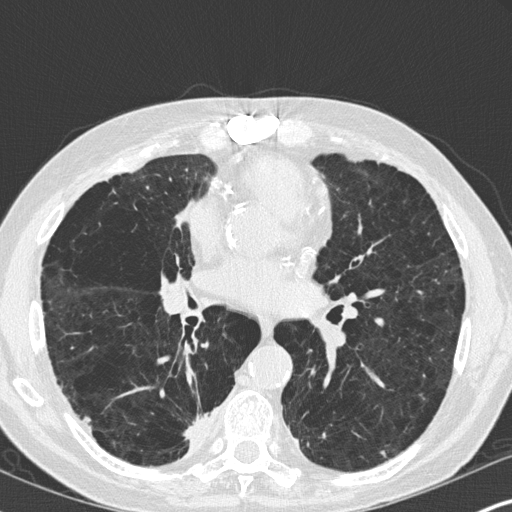
Chest CT, axial plane, 120 kVp, kernel B45f. Slice 164/347 from the bottom of the scan; thickness 1.00 mm; image width 320 mm.
Pulmonary nodule outlined by all four readers, two of them on this slice; box left=380, top=450, right=387, bottom=458 (the union of the readers' outlines on this slice); the two outlines give a longest diameter on this slice between 4.2 and 6.6 mm. The readers' ratings, as ranges where they differ, for the whole nodule: texture 5/5 (solid), all four readers agreeing; margin from 3/5 to 5/5 (circumscribed) across the four readers; sphericity from 2/5 to 5/5 (round) across the four readers; calcification absent, all four readers agreeing; internal structure soft tissue from all four readers; subtlety rated between 2 and 5 out of 5 by the four readers; malignancy likelihood from 2/5 to 4/5 across the four readers. Scale key (1–5): texture non-solid→solid, margin indistinct→circumscribed, sphericity linear→round, subtlety extremely subtle→obvious, malignancy likelihood highly unlikely→highly suspicious of cancer. Box edges are in pixels from the top-left corner of the image.